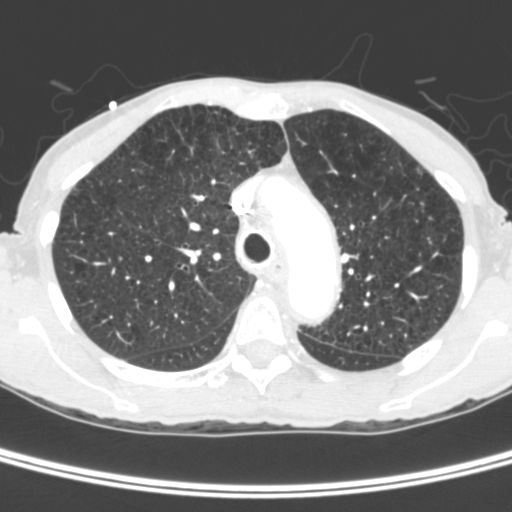
One axial slice (282 of 400, counting up from the lowest) of a chest CT acquired at 120 kVp with the C kernel; the image is 270 mm wide and the slice is 1.50 mm thick.
Pulmonary nodule, outlined by one of the four readers. Box on this slice left=117, top=256, right=124, bottom=261, that reader's outline on this slice; longest diameter on this slice 3.8 mm. That reader's ratings, for the whole nodule: texture 5/5 (solid); margin 4/5; sphericity 4/5; calcification absent; internal structure soft tissue; subtlety 4/5; malignancy likelihood 3/5. Scale key (1–5): texture non-solid→solid, margin indistinct→circumscribed, sphericity linear→round, subtlety extremely subtle→obvious, malignancy likelihood highly unlikely→highly suspicious of cancer. Box edges are in pixels from the top-left corner of the image.